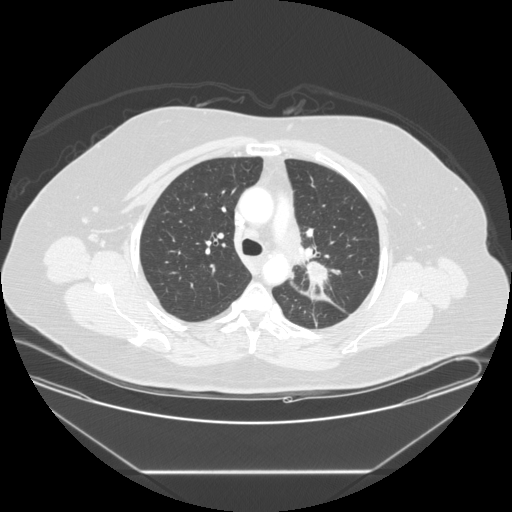
Chest CT, axial plane, 120 kVp, kernel STANDARD. Slice 162/225 from the bottom of the scan; thickness 1.25 mm; image width 424 mm.
Pulmonary nodule at left=307, top=262, right=327, bottom=285 (box = that reader's outline on this slice), outlined by one of the four readers; longest diameter on this slice 21.4 mm. Ratings by that reader, for the whole nodule: texture 5/5 (solid); margin 2/5; sphericity 3/5 (ovoid); calcification absent; internal structure soft tissue; subtlety 5/5; malignancy likelihood 5/5. Scale key (1–5): texture non-solid→solid, margin indistinct→circumscribed, sphericity linear→round, subtlety extremely subtle→obvious, malignancy likelihood highly unlikely→highly suspicious of cancer. Box edges are in pixels from the top-left corner of the image.